One axial slice (265 of 301, counting up from the lowest) of a chest CT acquired at 120 kVp with the STANDARD kernel; the image is 385 mm wide and the slice is 1.25 mm thick.
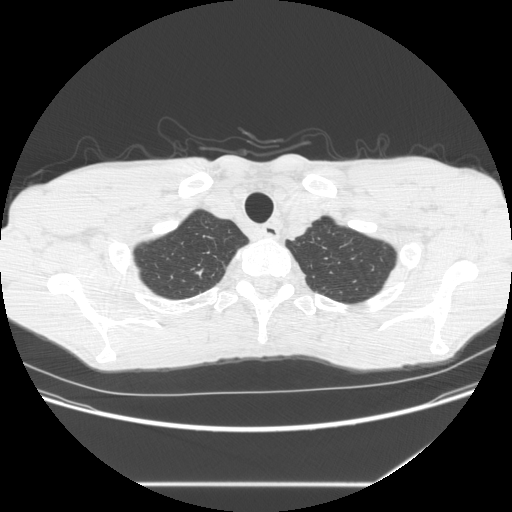
Pulmonary nodule at left=196, top=269, right=203, bottom=275 (box = the union of the readers' outlines on this slice), outlined by three of the four readers, two of them on this slice; longest diameter on this slice 5.4–6.5 mm across the two outlines. The readers' ratings, as ranges where they differ, for the whole nodule: texture from 4/5 to 5/5 (solid) across the three readers; margin from 3/5 to 4/5 across the three readers; sphericity from 2/5 to 4/5 across the three readers; calcification absent from all three readers; internal structure soft tissue from all three readers; subtlety from 3/5 to 4/5 across the three readers; malignancy likelihood rated between 2 and 3 out of 5 by the three readers. Scale key (1–5): texture non-solid→solid, margin indistinct→circumscribed, sphericity linear→round, subtlety extremely subtle→obvious, malignancy likelihood highly unlikely→highly suspicious of cancer. Box edges are in pixels from the top-left corner of the image.